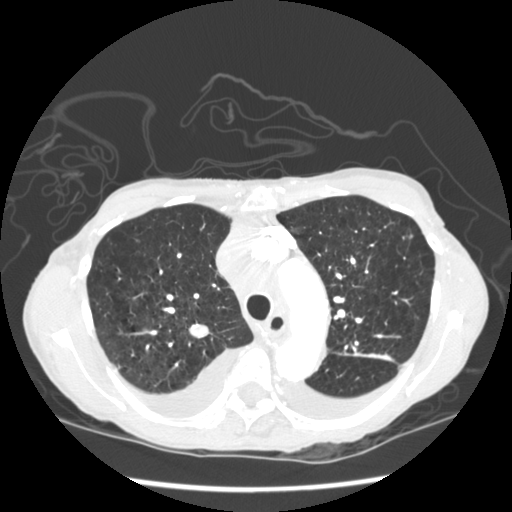
Slice 167/233 of a chest CT, counting up from the lowest; image width 340 mm, slice thickness 1.25 mm. Pulmonary nodule, outlined by all four readers. Box on this slice left=187, top=323, right=210, bottom=339, the union of the readers' outlines on this slice; the four outlines give a longest diameter on this slice between 12.9 and 14.5 mm. The readers' ratings, as ranges where they differ, for the whole nodule: texture 5/5 (solid), all four readers agreeing; margin from 4/5 to 5/5 (circumscribed) across the four readers; sphericity from 3/5 (ovoid) to 4/5 across the four readers; calcification absent, all four readers agreeing; internal structure soft tissue, all four readers agreeing; subtlety from 4/5 to 5/5 across the four readers; malignancy likelihood rated between 2 and 4 out of 5 by the four readers. Scale key (1–5): texture non-solid→solid, margin indistinct→circumscribed, sphericity linear→round, subtlety extremely subtle→obvious, malignancy likelihood highly unlikely→highly suspicious of cancer. Box edges are in pixels from the top-left corner of the image.
Acquired at 120 kVp and reconstructed with the STANDARD kernel.